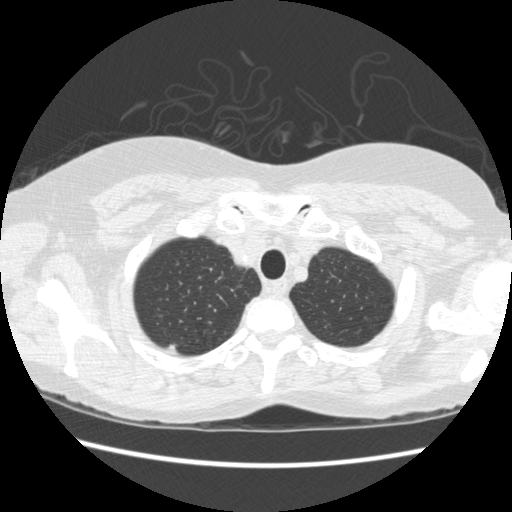
Axial slice 427 of 477 of a chest CT (slice 1 is the lowest), reconstructed with the STANDARD kernel at 120 kVp; 1.25 mm slice thickness and 340 mm image width.
Pulmonary nodule outlined by one of the four readers; box left=165, top=344, right=177, bottom=350 (that reader's outline on this slice); longest diameter on this slice 8.4 mm. Ratings by that reader, for the whole nodule: texture 5/5 (solid); margin 4/5; sphericity 3/5 (ovoid); calcification absent; internal structure soft tissue; subtlety 4/5; malignancy likelihood 3/5. Scale key (1–5): texture non-solid→solid, margin indistinct→circumscribed, sphericity linear→round, subtlety extremely subtle→obvious, malignancy likelihood highly unlikely→highly suspicious of cancer. Box edges are in pixels from the top-left corner of the image.